One axial slice (58 of 300, counting up from the lowest) of a chest CT acquired at 120 kVp with the D kernel; the image is 347 mm wide and the slice is 2.00 mm thick.
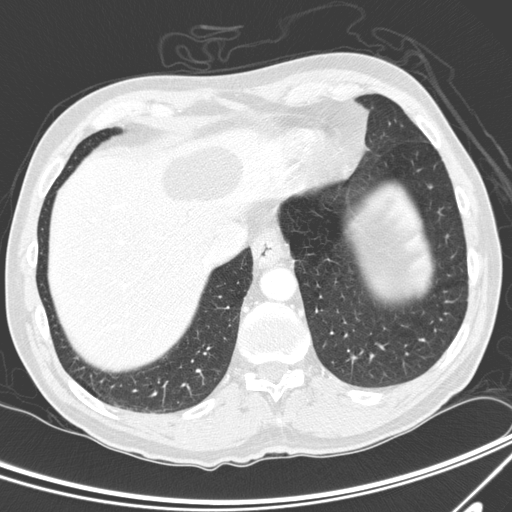
Pulmonary nodule, outlined by one of the four readers. Box on this slice left=428, top=185, right=432, bottom=189, that reader's outline on this slice; longest diameter on this slice 3.0 mm. That reader's ratings, for the whole nodule: texture 5/5 (solid); margin 4/5; sphericity 3/5 (ovoid); calcification absent; internal structure soft tissue; subtlety 4/5; malignancy likelihood 2/5. Scale key (1–5): texture non-solid→solid, margin indistinct→circumscribed, sphericity linear→round, subtlety extremely subtle→obvious, malignancy likelihood highly unlikely→highly suspicious of cancer. Box edges are in pixels from the top-left corner of the image.